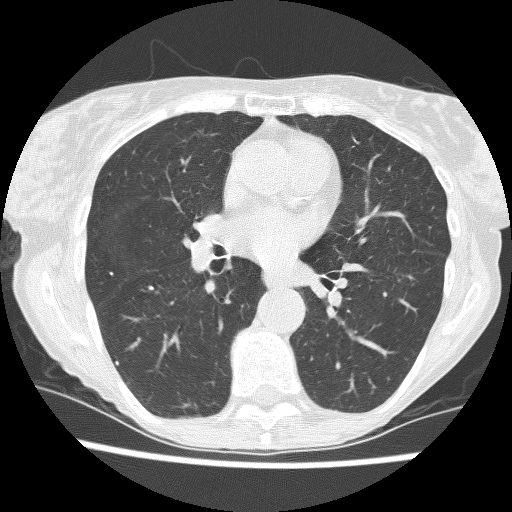
Chest CT, axial plane, 120 kVp, kernel BONE. Slice 128/240 from the bottom of the scan; thickness 1.25 mm; image width 290 mm.
Pulmonary nodule outlined by one of the four readers; box left=149, top=286, right=154, bottom=290 (that reader's outline on this slice); longest diameter on this slice 3.3 mm. That reader's ratings, for the whole nodule: texture 5/5 (solid); margin 5/5 (circumscribed); sphericity 5/5 (round); calcification solid calcification; internal structure soft tissue; subtlety 2/5; malignancy likelihood 1/5. Scale key (1–5): texture non-solid→solid, margin indistinct→circumscribed, sphericity linear→round, subtlety extremely subtle→obvious, malignancy likelihood highly unlikely→highly suspicious of cancer. Box edges are in pixels from the top-left corner of the image.